Axial slice 152 of 312 of a chest CT (slice 1 is the lowest), reconstructed with the B45f kernel at 120 kVp; 1.00 mm slice thickness and 340 mm image width.
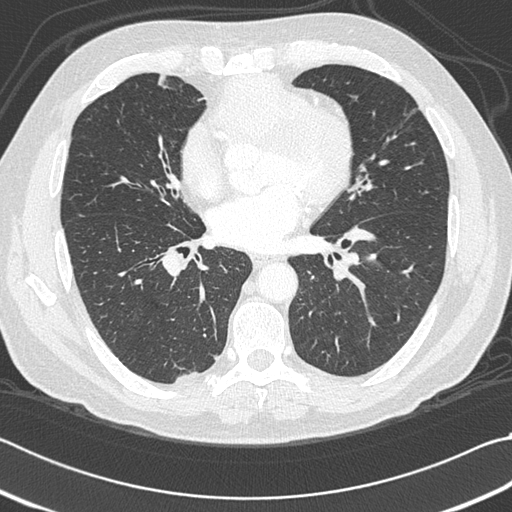
Pulmonary nodule outlined by one of the four readers; box left=359, top=164, right=366, bottom=172 (that reader's outline on this slice); longest diameter on this slice 6.3 mm. Ratings by that reader, for the whole nodule: texture 5/5 (solid); margin 3/5; sphericity 2/5; calcification absent; internal structure soft tissue; subtlety 1/5; malignancy likelihood 2/5. Scale key (1–5): texture non-solid→solid, margin indistinct→circumscribed, sphericity linear→round, subtlety extremely subtle→obvious, malignancy likelihood highly unlikely→highly suspicious of cancer. Box edges are in pixels from the top-left corner of the image.